Chest CT, axial plane, 120 kVp, kernel B45f. Slice 165/327 from the bottom of the scan; thickness 1.00 mm; image width 280 mm.
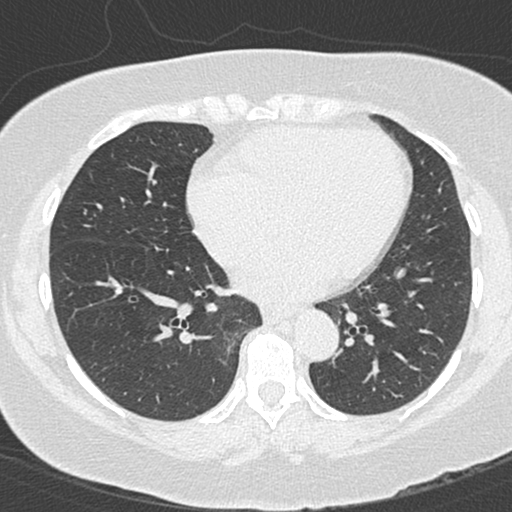
None of the four readers outlined a nodule of 3 mm or more on this slice.